Axial slice 331 of 481 of a chest CT (slice 1 is the lowest), reconstructed with the STANDARD kernel at 120 kVp; 1.25 mm slice thickness and 340 mm image width.
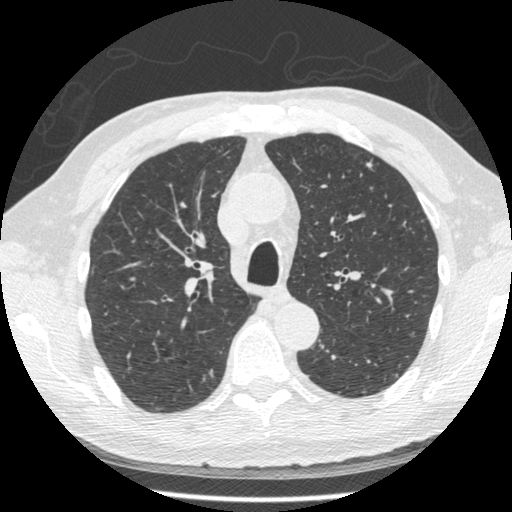
Pulmonary nodule, outlined by two of the four readers. Box on this slice left=366, top=158, right=374, bottom=171, the union of the readers' outlines on this slice; median longest diameter on this slice 8.5 mm (readers' outlines 8.2–8.9 mm). Ratings, median across the readers with their spread, for the whole nodule: texture 3/5 (part-solid) at the median of two readers, spread 2/5 to 4/5; margin 2.5/5 at the median of two readers, spread 1/5 (indistinct) to 4/5; median sphericity 2.5/5 (readers ranged 2/5 to 3/5 (ovoid)); calcification absent, both readers agreeing; internal structure soft tissue, both readers agreeing; subtlety 3/5 at the median of two readers, spread 2–4; median malignancy likelihood 2/5 (readers ranged 1–3). Scale key (1–5): texture non-solid→solid, margin indistinct→circumscribed, sphericity linear→round, subtlety extremely subtle→obvious, malignancy likelihood highly unlikely→highly suspicious of cancer. Box edges are in pixels from the top-left corner of the image.